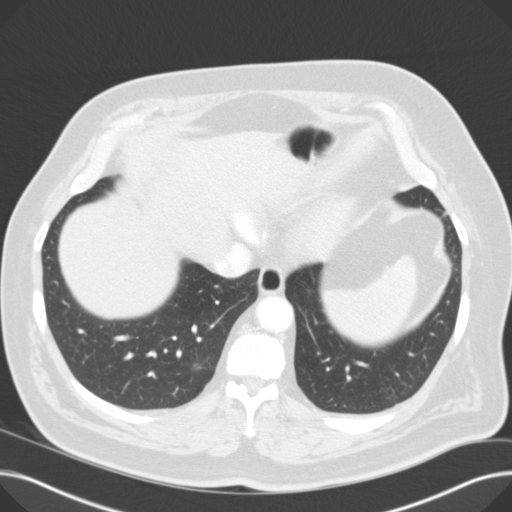
Slice 45/125 of a chest CT, counting up from the lowest; image width 374 mm, slice thickness 3.00 mm. Pulmonary nodule outlined by three of the four readers, one of them on this slice; box left=191, top=363, right=201, bottom=371 (the one reader's outline on this slice); longest diameter on this slice 7.9 mm. Ratings across the readers, for the whole nodule: texture from 2/5 to 5/5 (solid) across the three readers; margin from 2/5 to 3/5 across the three readers; sphericity from 4/5 to 5/5 (round) across the three readers; calcification absent from all three readers; internal structure soft tissue from all three readers; subtlety rated between 3 and 5 out of 5 by the three readers; malignancy likelihood rated between 3 and 4 out of 5 by the three readers. Scale key (1–5): texture non-solid→solid, margin indistinct→circumscribed, sphericity linear→round, subtlety extremely subtle→obvious, malignancy likelihood highly unlikely→highly suspicious of cancer. Box edges are in pixels from the top-left corner of the image.
Tube voltage 120 kVp; convolution kernel B31f.